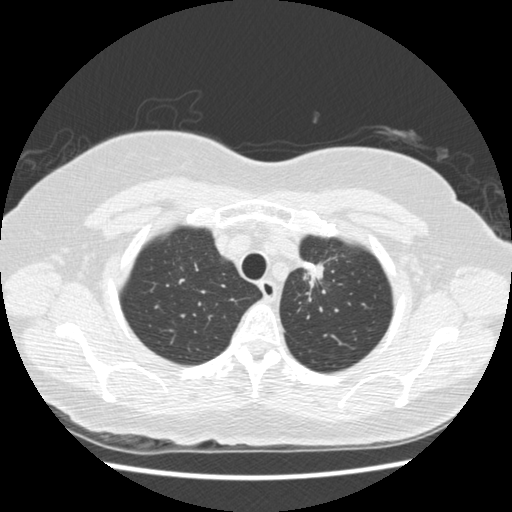
This is axial slice 365 of 445 (slice 1 is the lowest) of a chest CT; the image is 330 mm wide and the slice is 1.25 mm thick. Pulmonary nodule, outlined by one of the four readers. Box on this slice left=302, top=262, right=323, bottom=287, that reader's outline on this slice; longest diameter on this slice 17.4 mm. Ratings by that reader, for the whole nodule: texture 5/5 (solid); margin 2/5; sphericity 2/5; calcification absent; internal structure soft tissue; subtlety 5/5; malignancy likelihood 4/5. Scale key (1–5): texture non-solid→solid, margin indistinct→circumscribed, sphericity linear→round, subtlety extremely subtle→obvious, malignancy likelihood highly unlikely→highly suspicious of cancer. Box edges are in pixels from the top-left corner of the image.
Tube voltage 120 kVp; convolution kernel STANDARD.